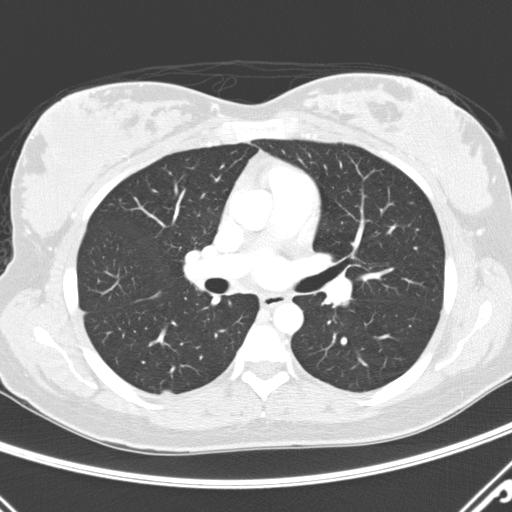
Chest CT, axial plane, 120 kVp, kernel D. Slice 171/290 from the bottom of the scan; thickness 2.00 mm; image width 332 mm.
Pulmonary nodule at left=160, top=389, right=174, bottom=395 (box = that reader's outline on this slice), outlined by one of the four readers; longest diameter on this slice 9.2 mm. That reader's ratings, for the whole nodule: texture 5/5 (solid); margin 5/5 (circumscribed); sphericity 3/5 (ovoid); calcification absent; internal structure soft tissue; subtlety 5/5; malignancy likelihood 3/5. Scale key (1–5): texture non-solid→solid, margin indistinct→circumscribed, sphericity linear→round, subtlety extremely subtle→obvious, malignancy likelihood highly unlikely→highly suspicious of cancer. Box edges are in pixels from the top-left corner of the image.